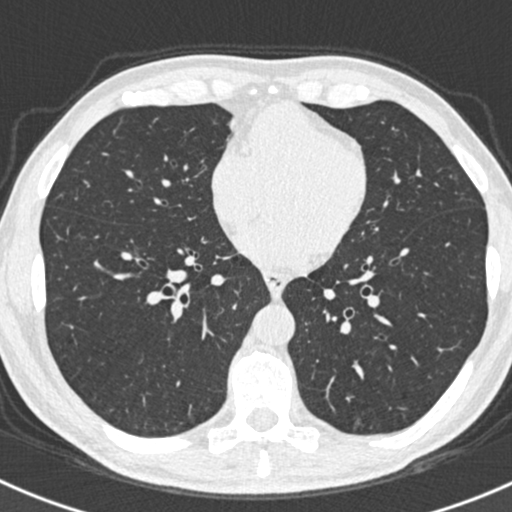
Slice 268/538 of a chest CT, counting up from the lowest; image width 310 mm, slice thickness 0.75 mm. No nodule 3 mm or larger was outlined here by any reader.
Tube voltage 120 kVp; convolution kernel B30f.